Axial chest CT slice 112 of 133 (counted from the lowest slice); tube voltage 120 kVp, convolution kernel STANDARD; slices 2.50 mm thick, image width 440 mm.
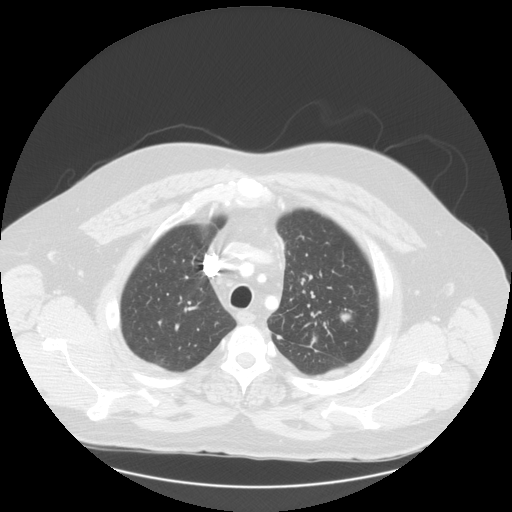
Two pulmonary nodules are outlined on this slice; from the image's left to its right: (1) Pulmonary nodule, outlined by all four readers, one of them on this slice. Box on this slice left=186, top=355, right=190, bottom=359, the one reader's outline on this slice; longest diameter on this slice 4.3 mm. The readers' prevailing ratings and who disagreed, for the whole nodule: texture 5/5 (solid), all four readers agreeing; margin split among the readers: 4/5 (two), 5/5 (circumscribed) (two); sphericity 4/5 by two of four readers; the rest gave 3/5 (ovoid) (one), 5/5 (round) (one); calcification absent from all four readers; internal structure soft tissue from all four readers; most readers (three of four) put subtlety at 3/5, others 4/5 (one); malignancy likelihood split among the readers: 2/5 (two), 3/5 (two). (2) Pulmonary nodule, outlined by all four readers. Box on this slice left=338, top=311, right=353, bottom=323, the union of the readers' outlines on this slice; longest diameter on this slice 8.6–13.6 mm across the four outlines. The readers' ratings, as ranges where they differ, for the whole nodule: texture from 4/5 to 5/5 (solid) across the four readers; margin from 3/5 to 5/5 (circumscribed) across the four readers; sphericity from 3/5 (ovoid) to 5/5 (round) across the four readers; calcification absent, all four readers agreeing; internal structure soft tissue, all four readers agreeing; subtlety 3–5/5 (the readers disagree); malignancy likelihood rated between 4 and 5 out of 5 by the four readers. Scale key (1–5): texture non-solid→solid, margin indistinct→circumscribed, sphericity linear→round, subtlety extremely subtle→obvious, malignancy likelihood highly unlikely→highly suspicious of cancer. Box edges are in pixels from the top-left corner of the image.